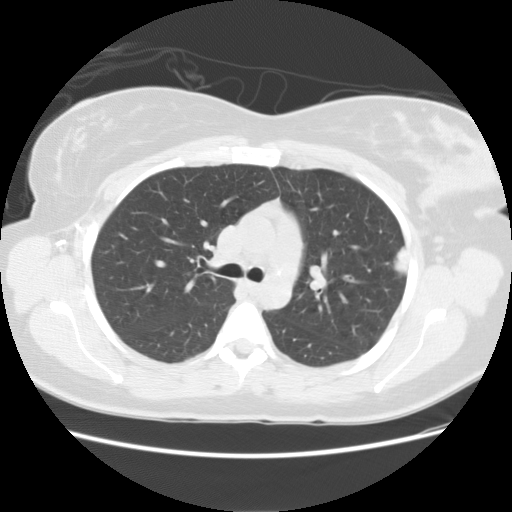
Axial chest CT slice 90 of 127 (counted from the lowest slice); tube voltage 120 kVp, convolution kernel STANDARD; slices 2.50 mm thick, image width 360 mm.
Pulmonary nodule, outlined by all four readers. Box on this slice left=392, top=246, right=410, bottom=277, the union of the readers' outlines on this slice; longest diameter on this slice 18.0–22.0 mm across the four outlines. The readers' ratings, as ranges where they differ, for the whole nodule: texture 5/5 (solid) from all four readers; margin from 4/5 to 5/5 (circumscribed) across the four readers; sphericity from 3/5 (ovoid) to 5/5 (round) across the four readers; calcification absent, all four readers agreeing; internal structure soft tissue from all four readers; subtlety 5/5 from all four readers; malignancy likelihood from 3/5 to 5/5 across the four readers. Scale key (1–5): texture non-solid→solid, margin indistinct→circumscribed, sphericity linear→round, subtlety extremely subtle→obvious, malignancy likelihood highly unlikely→highly suspicious of cancer. Box edges are in pixels from the top-left corner of the image.